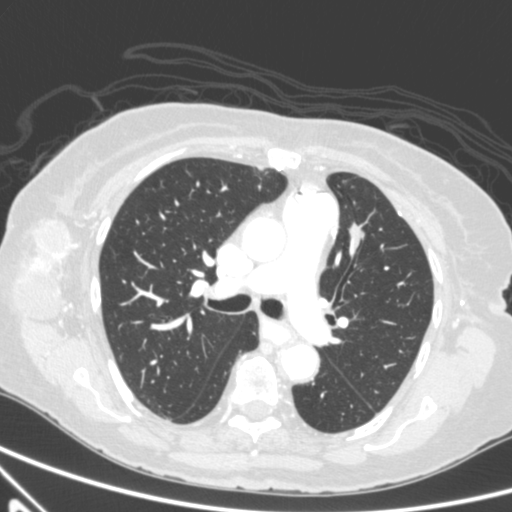
Chest CT, axial plane, 120 kVp, kernel B. Slice 356/590 from the bottom of the scan; thickness 0.90 mm; image width 321 mm.
Pulmonary nodule, outlined by all four readers. Box on this slice left=347, top=222, right=364, bottom=250, the union of the readers' outlines on this slice; longest diameter on this slice 15.3 mm on average over the four outlines (12.4–17.6 mm). Ratings, by the readers' most common answer with dissent counted, for the whole nodule: texture 5/5 (solid) from all four readers; margin 4/5 by two of four readers; the rest gave 3/5 (one), 5/5 (circumscribed) (one); sphericity split among the readers: 3/5 (ovoid) (two), 4/5 (two); calcification absent from all four readers; internal structure soft tissue, all four readers agreeing; most readers (three of four) put subtlety at 5/5, others 4/5 (one); malignancy likelihood split among the readers: 3/5 (two), 5/5 (two). Scale key (1–5): texture non-solid→solid, margin indistinct→circumscribed, sphericity linear→round, subtlety extremely subtle→obvious, malignancy likelihood highly unlikely→highly suspicious of cancer. Box edges are in pixels from the top-left corner of the image.